Axial slice 112 of 241 of a chest CT (slice 1 is the lowest), reconstructed with the BONE kernel at 120 kVp; 1.25 mm slice thickness and 312 mm image width.
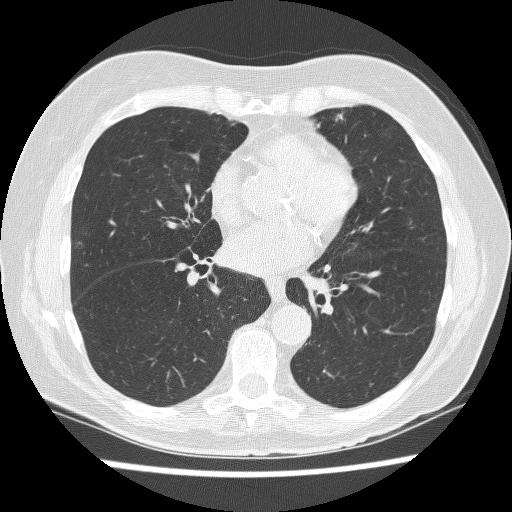
No nodule 3 mm or larger was outlined here by any reader.